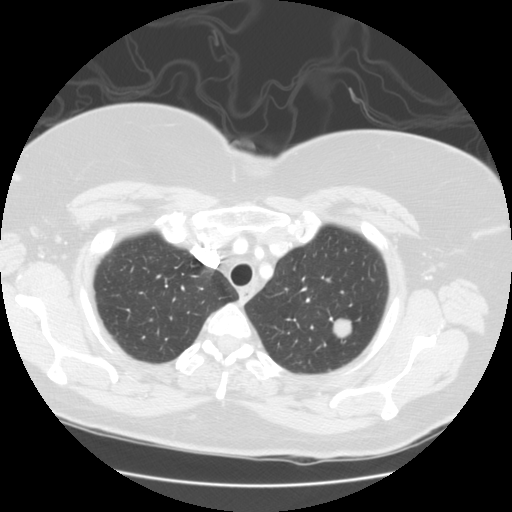
Axial slice 112 of 127 of a chest CT (slice 1 is the lowest), reconstructed with the STANDARD kernel at 120 kVp; 2.50 mm slice thickness and 360 mm image width.
Pulmonary nodule at left=331, top=316, right=354, bottom=340 (box = the union of the readers' outlines on this slice), outlined by all four readers; longest diameter on this slice 16.9 mm on average over the four outlines (16.4–17.3 mm). Ratings, by the readers' most common answer with dissent counted, for the whole nodule: texture 5/5 (solid), all four readers agreeing; most readers (three of four) put margin at 5/5 (circumscribed), others 4/5 (one); sphericity split among the readers: 4/5 (two), 5/5 (round) (two); calcification absent, all four readers agreeing; internal structure soft tissue from all four readers; subtlety 5/5, all four readers agreeing; malignancy likelihood 5/5 by two of four readers; the rest gave 2/5 (one), 4/5 (one). Scale key (1–5): texture non-solid→solid, margin indistinct→circumscribed, sphericity linear→round, subtlety extremely subtle→obvious, malignancy likelihood highly unlikely→highly suspicious of cancer. Box edges are in pixels from the top-left corner of the image.